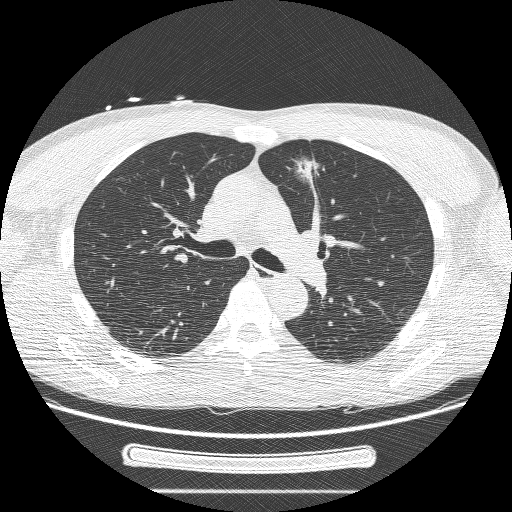
Axial chest CT slice 154 of 244 (counted from the lowest slice); tube voltage 120 kVp, convolution kernel BONE; slices 1.25 mm thick, image width 373 mm.
Pulmonary nodule at left=290, top=155, right=321, bottom=184 (box = the union of the readers' outlines on this slice), outlined by three of the four readers; median longest diameter on this slice 21.9 mm (readers' outlines 19.9–25.8 mm). Median ratings and the readers' spread, for the whole nodule: texture 5/5 (solid) at the median of three readers, spread 3/5 (part-solid) to 5/5 (solid); margin 2/5 at the median of three readers, spread 1/5 (indistinct) to 3/5; median sphericity 3/5 (ovoid) (readers ranged 2/5 to 4/5); calcification absent, all three readers agreeing; internal structure soft tissue, all three readers agreeing; subtlety 5/5 from all three readers; malignancy likelihood 5/5 at the median of three readers, spread 3–5. Scale key (1–5): texture non-solid→solid, margin indistinct→circumscribed, sphericity linear→round, subtlety extremely subtle→obvious, malignancy likelihood highly unlikely→highly suspicious of cancer. Box edges are in pixels from the top-left corner of the image.